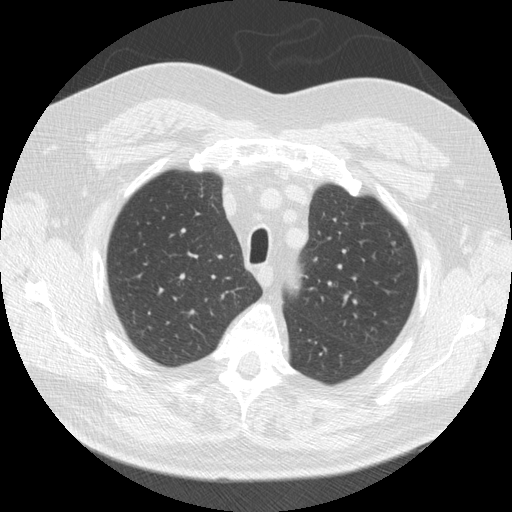
Axial slice 126 of 155 of a chest CT (slice 1 is the lowest), reconstructed with the STANDARD kernel at 120 kVp; 2.50 mm slice thickness and 360 mm image width.
Pulmonary nodule outlined by one of the four readers; box left=390, top=241, right=396, bottom=247 (that reader's outline on this slice); longest diameter on this slice 5.1 mm. That reader's ratings, for the whole nodule: texture 1/5 (non-solid); margin 3/5; sphericity 4/5; calcification absent; internal structure soft tissue; subtlety 1/5; malignancy likelihood 2/5. Scale key (1–5): texture non-solid→solid, margin indistinct→circumscribed, sphericity linear→round, subtlety extremely subtle→obvious, malignancy likelihood highly unlikely→highly suspicious of cancer. Box edges are in pixels from the top-left corner of the image.